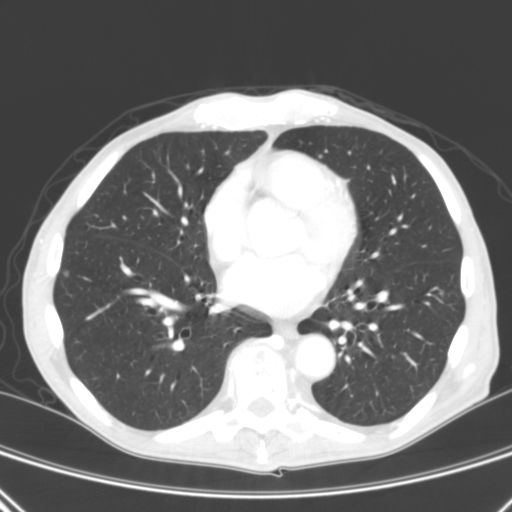
One axial slice (119 of 290, counting up from the lowest) of a chest CT acquired at 120 kVp with the B kernel; the image is 327 mm wide and the slice is 2.00 mm thick.
Pulmonary nodule at left=62, top=270, right=69, bottom=278 (box = the union of the readers' outlines on this slice), outlined by two of the four readers; median longest diameter on this slice 4.9 mm (readers' outlines 4.6–5.3 mm). Ratings, median across the readers with their spread, for the whole nodule: median texture 4/5 (readers ranged 3/5 (part-solid) to 5/5 (solid)); margin 3/5 at the median of two readers, spread 2/5 to 4/5; sphericity 4/5 from both readers; calcification absent from both readers; internal structure soft tissue, both readers agreeing; subtlety 4.5/5 at the median of two readers, spread 4–5; malignancy likelihood 3/5 from both readers. Scale key (1–5): texture non-solid→solid, margin indistinct→circumscribed, sphericity linear→round, subtlety extremely subtle→obvious, malignancy likelihood highly unlikely→highly suspicious of cancer. Box edges are in pixels from the top-left corner of the image.